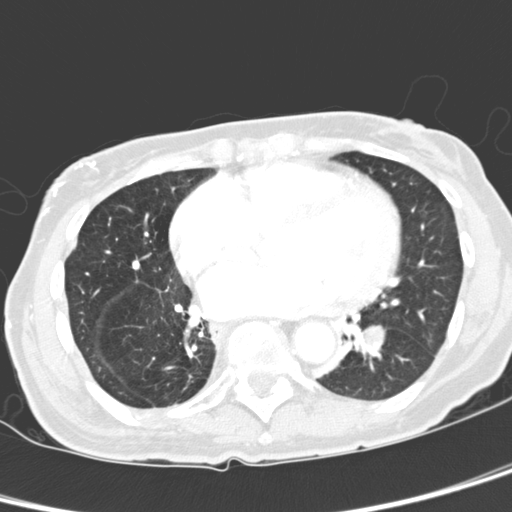
This is axial slice 149 of 321 (slice 1 is the lowest) of a chest CT; the image is 285 mm wide and the slice is 2.00 mm thick. Pulmonary nodule outlined by all four readers; box left=362, top=325, right=386, bottom=348 (the union of the readers' outlines on this slice); median longest diameter on this slice 13.8 mm (readers' outlines 13.3–14.3 mm). Ratings, median across the readers with their spread, for the whole nodule: median texture 4.5/5 (readers ranged 4/5 to 5/5 (solid)); margin 4.5/5 at the median of four readers, spread 3/5 to 5/5 (circumscribed); median sphericity 5/5 (round) (readers ranged 4/5 to 5/5 (round)); calcification absent from all four readers; internal structure soft tissue, all four readers agreeing; median subtlety 5/5 (readers ranged 4–5); malignancy likelihood 4/5 at the median of four readers, spread 2–5. Scale key (1–5): texture non-solid→solid, margin indistinct→circumscribed, sphericity linear→round, subtlety extremely subtle→obvious, malignancy likelihood highly unlikely→highly suspicious of cancer. Box edges are in pixels from the top-left corner of the image.
Acquired at 120 kVp and reconstructed with the D kernel.